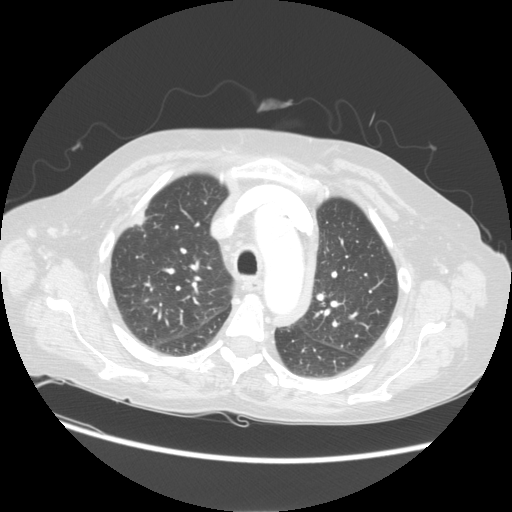
Axial chest CT slice 88 of 113 (counted from the lowest slice); 2.50 mm thick, image width 380 mm. Pulmonary nodule, outlined by three of the four readers, two of them on this slice. Box on this slice left=126, top=206, right=147, bottom=229, the union of the readers' outlines on this slice; median longest diameter on this slice 21.1 mm (readers' outlines 20.0–22.1 mm). Median ratings and the readers' spread, for the whole nodule: texture 5/5 (solid), all three readers agreeing; margin 5/5 (circumscribed) from all three readers; sphericity 4/5 at the median of three readers, spread 3/5 (ovoid) to 5/5 (round); calcification absent from all three readers; internal structure soft tissue, all three readers agreeing; median subtlety 4/5 (readers ranged 3–5); malignancy likelihood 2/5 at the median of three readers, spread 2–5. Scale key (1–5): texture non-solid→solid, margin indistinct→circumscribed, sphericity linear→round, subtlety extremely subtle→obvious, malignancy likelihood highly unlikely→highly suspicious of cancer. Box edges are in pixels from the top-left corner of the image.
Acquired at 120 kVp and reconstructed with the STANDARD kernel.